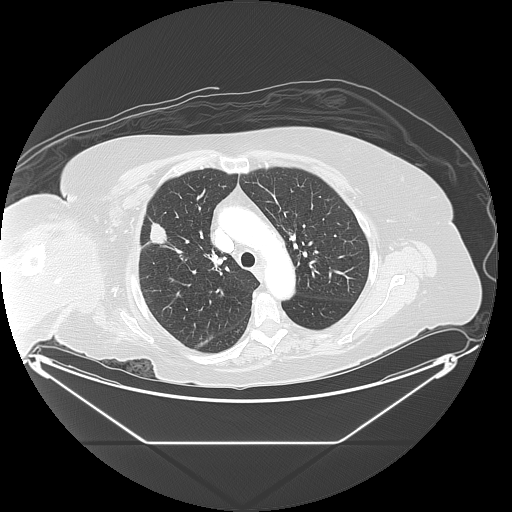
Axial chest CT slice 103 of 133 (counted from the lowest slice); 2.50 mm thick, image width 500 mm. Pulmonary nodule, outlined by all four readers. Box on this slice left=143, top=219, right=167, bottom=248, the union of the readers' outlines on this slice; median longest diameter on this slice 24.1 mm (readers' outlines 24.0–29.4 mm). Median ratings and the readers' spread, for the whole nodule: texture 5/5 (solid) at the median of four readers, spread 4/5 to 5/5 (solid); margin 4.5/5 at the median of four readers, spread 4/5 to 5/5 (circumscribed); sphericity 3.5/5 at the median of four readers, spread 3/5 (ovoid) to 5/5 (round); calcification absent, all four readers agreeing; internal structure soft tissue, all four readers agreeing; subtlety 5/5, all four readers agreeing; malignancy likelihood 5/5 at the median of four readers, spread 4–5. Scale key (1–5): texture non-solid→solid, margin indistinct→circumscribed, sphericity linear→round, subtlety extremely subtle→obvious, malignancy likelihood highly unlikely→highly suspicious of cancer. Box edges are in pixels from the top-left corner of the image.
Acquired at 120 kVp and reconstructed with the LUNG kernel.